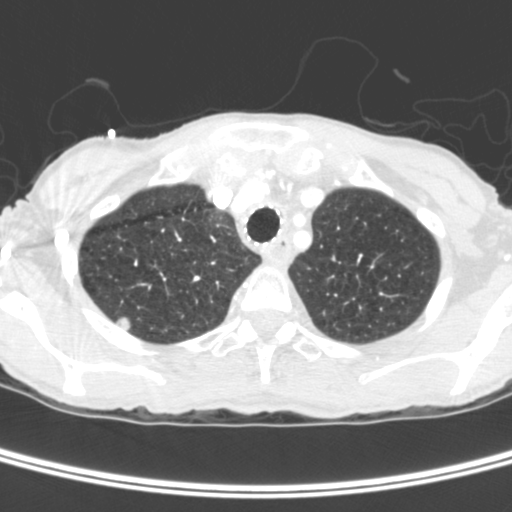
Chest CT, axial plane, 120 kVp, kernel C. Slice 328/400 from the bottom of the scan; thickness 1.50 mm; image width 270 mm.
Pulmonary nodule at left=116, top=317, right=131, bottom=332 (box = the union of the readers' outlines on this slice), outlined by three of the four readers; longest diameter on this slice 7.6–9.1 mm across the three outlines. Ratings across the readers, for the whole nodule: texture from 3/5 (part-solid) to 5/5 (solid) across the three readers; margin 4/5, all three readers agreeing; sphericity from 4/5 to 5/5 (round) across the three readers; calcification absent from all three readers; internal structure: soft tissue (two), air (one); subtlety 5/5 from all three readers; malignancy likelihood rated between 4 and 5 out of 5 by the three readers. Scale key (1–5): texture non-solid→solid, margin indistinct→circumscribed, sphericity linear→round, subtlety extremely subtle→obvious, malignancy likelihood highly unlikely→highly suspicious of cancer. Box edges are in pixels from the top-left corner of the image.